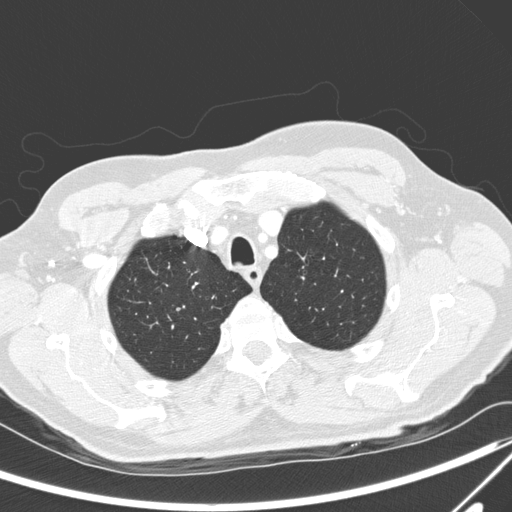
Axial chest CT slice 238 of 300 (counted from the lowest slice); 2.00 mm thick, image width 347 mm. Pulmonary nodule, outlined by one of the four readers. Box on this slice left=176, top=307, right=181, bottom=311, that reader's outline on this slice; longest diameter on this slice 4.3 mm. Ratings by that reader, for the whole nodule: texture 5/5 (solid); margin 4/5; sphericity 5/5 (round); calcification absent; internal structure soft tissue; subtlety 5/5; malignancy likelihood 3/5. Scale key (1–5): texture non-solid→solid, margin indistinct→circumscribed, sphericity linear→round, subtlety extremely subtle→obvious, malignancy likelihood highly unlikely→highly suspicious of cancer. Box edges are in pixels from the top-left corner of the image.
Acquired at 120 kVp and reconstructed with the D kernel.